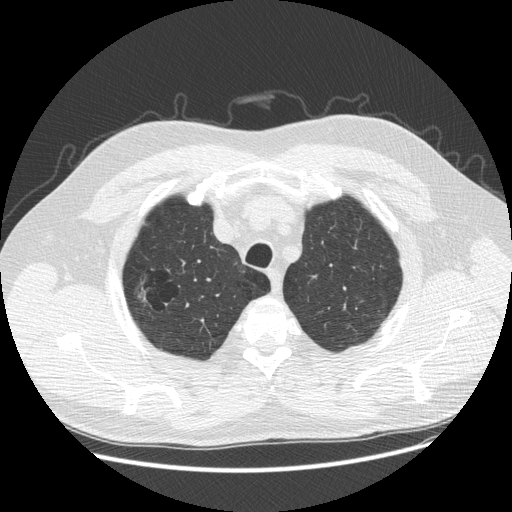
Chest CT, axial plane, 120 kVp, kernel STANDARD. Slice 403/481 from the bottom of the scan; thickness 1.25 mm; image width 380 mm.
Pulmonary nodule at left=137, top=285, right=145, bottom=300 (box = the one reader's outline on this slice), outlined by two of the four readers, one of them on this slice; longest diameter on this slice 12.3 mm. Ratings, by the readers' most common answer with dissent counted, for the whole nodule: texture 1/5 (non-solid) from both readers; margin split among the readers: 1/5 (indistinct) (one), 2/5 (one); sphericity split among the readers: 3/5 (ovoid) (one), 5/5 (round) (one); calcification absent from both readers; internal structure soft tissue from both readers; subtlety split among the readers: 1/5 (one), 2/5 (one); malignancy likelihood split among the readers: 2/5 (one), 4/5 (one). Scale key (1–5): texture non-solid→solid, margin indistinct→circumscribed, sphericity linear→round, subtlety extremely subtle→obvious, malignancy likelihood highly unlikely→highly suspicious of cancer. Box edges are in pixels from the top-left corner of the image.